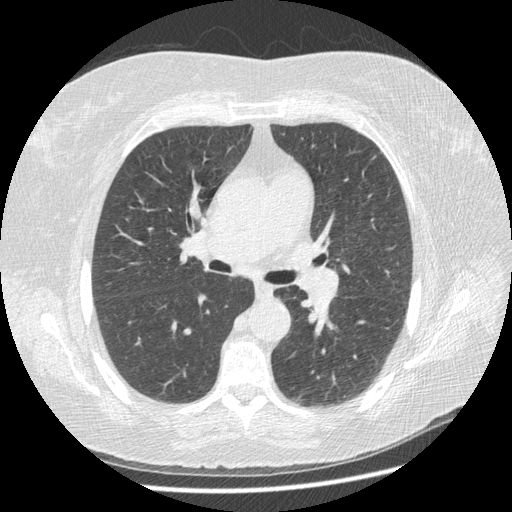
Axial chest CT slice 212 of 413 (counted from the lowest slice); tube voltage 120 kVp, convolution kernel STANDARD; slices 1.25 mm thick, image width 360 mm.
The readers outlined no nodule of 3 mm or more on this slice.